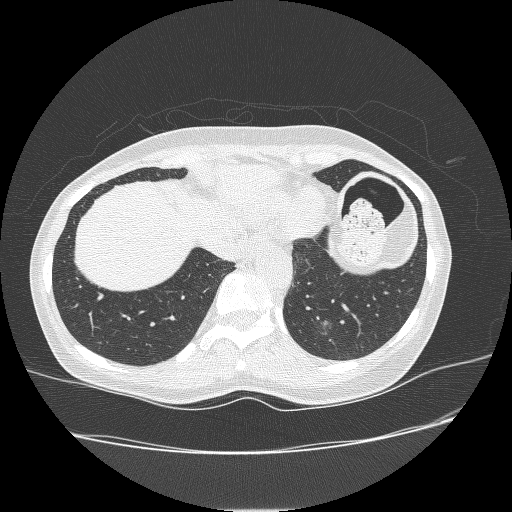
Slice 76/238 of a chest CT, counting up from the lowest; image width 360 mm, slice thickness 1.25 mm. Pulmonary nodule outlined by two of the four readers, one of them on this slice; box left=320, top=320, right=332, bottom=334 (the one reader's outline on this slice); longest diameter on this slice 10.2 mm. Ratings, median across the readers with their spread, for the whole nodule: texture 1/5 (non-solid), both readers agreeing; margin 1/5 (indistinct) from both readers; median sphericity 4.5/5 (readers ranged 4/5 to 5/5 (round)); calcification absent, both readers agreeing; internal structure soft tissue, both readers agreeing; median subtlety 3/5 (readers ranged 2–4); malignancy likelihood 3/5, both readers agreeing. Scale key (1–5): texture non-solid→solid, margin indistinct→circumscribed, sphericity linear→round, subtlety extremely subtle→obvious, malignancy likelihood highly unlikely→highly suspicious of cancer. Box edges are in pixels from the top-left corner of the image.
Scan settings: 120 kVp, BONE reconstruction kernel.